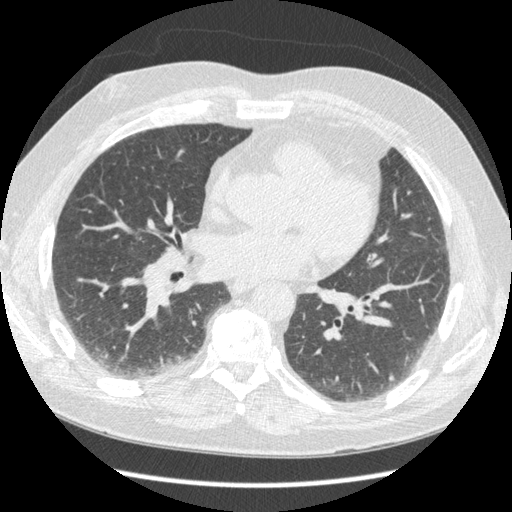
Axial chest CT slice 186 of 429 (counted from the lowest slice); 1.25 mm thick, image width 360 mm. Pulmonary nodule outlined by three of the four readers; box left=389, top=375, right=395, bottom=381 (the union of the readers' outlines on this slice); longest diameter on this slice 5.2 mm on average over the three outlines (5.1–5.5 mm). The readers' prevailing ratings and who disagreed, for the whole nodule: texture 5/5 (solid), all three readers agreeing; margin 5/5 (circumscribed) by two of three readers; the rest gave 4/5 (one); most readers (two of three) put sphericity at 5/5 (round), others 3/5 (ovoid) (one); calcification absent by two of three readers, non-central calcification (one); internal structure soft tissue, all three readers agreeing; subtlety split among the readers: 2/5 (one), 4/5 (one), 5/5 (one); most readers (two of three) put malignancy likelihood at 2/5, others 4/5 (one). Scale key (1–5): texture non-solid→solid, margin indistinct→circumscribed, sphericity linear→round, subtlety extremely subtle→obvious, malignancy likelihood highly unlikely→highly suspicious of cancer. Box edges are in pixels from the top-left corner of the image.
Scan settings: 120 kVp, STANDARD reconstruction kernel.